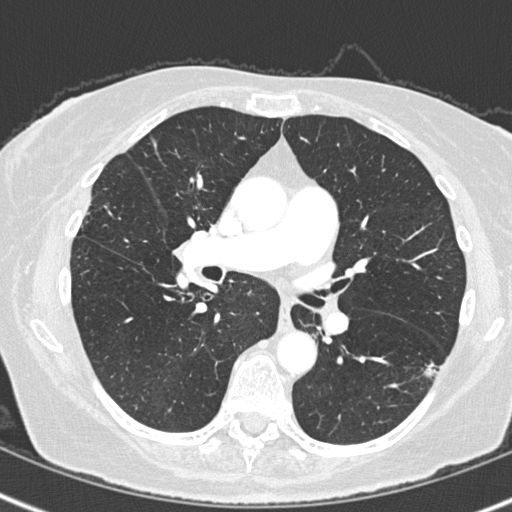
One axial slice (178 of 308, counting up from the lowest) of a chest CT acquired at 120 kVp with the B45f kernel; the image is 300 mm wide and the slice is 1.00 mm thick.
Pulmonary nodule at left=418, top=359, right=440, bottom=381 (box = the union of the readers' outlines on this slice), outlined by all four readers; longest diameter on this slice 9.9 mm on average over the four outlines (6.6–14.7 mm). Ratings, by the readers' most common answer with dissent counted, for the whole nodule: texture 5/5 (solid) by three of four readers; the rest gave 4/5 (one); margin 4/5 by three of four readers; the rest gave 3/5 (one); sphericity 3/5 (ovoid) by two of four readers; the rest gave 4/5 (one), 5/5 (round) (one); calcification absent, all four readers agreeing; internal structure soft tissue from all four readers; subtlety 5/5 by three of four readers; the rest gave 4/5 (one); malignancy likelihood split among the readers: 4/5 (two), 5/5 (two). Scale key (1–5): texture non-solid→solid, margin indistinct→circumscribed, sphericity linear→round, subtlety extremely subtle→obvious, malignancy likelihood highly unlikely→highly suspicious of cancer. Box edges are in pixels from the top-left corner of the image.